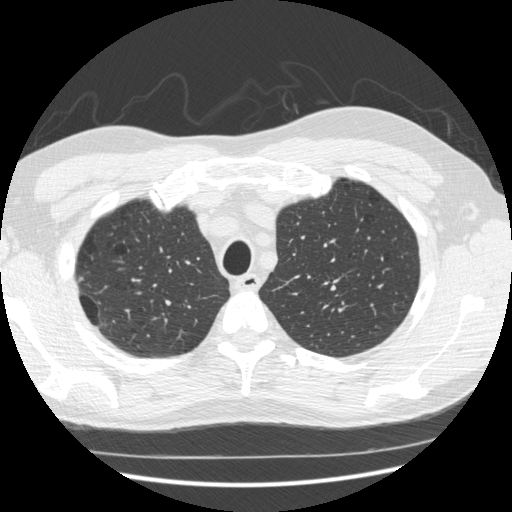
This is axial slice 412 of 509 (slice 1 is the lowest) of a chest CT; the image is 360 mm wide and the slice is 1.25 mm thick. Pulmonary nodule, outlined by one of the four readers. Box on this slice left=78, top=278, right=84, bottom=282, that reader's outline on this slice; longest diameter on this slice 5.1 mm. That reader's ratings, for the whole nodule: texture 5/5 (solid); margin 4/5; sphericity 3/5 (ovoid); calcification absent; internal structure soft tissue; subtlety 3/5; malignancy likelihood 2/5. Scale key (1–5): texture non-solid→solid, margin indistinct→circumscribed, sphericity linear→round, subtlety extremely subtle→obvious, malignancy likelihood highly unlikely→highly suspicious of cancer. Box edges are in pixels from the top-left corner of the image.
Acquired at 120 kVp and reconstructed with the STANDARD kernel.